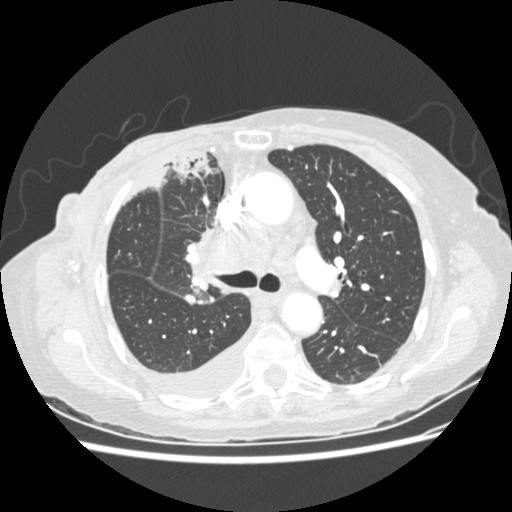
Axial chest CT slice 172 of 238 (counted from the lowest slice); tube voltage 120 kVp, convolution kernel STANDARD; slices 1.25 mm thick, image width 340 mm.
Pulmonary nodule at left=184, top=294, right=196, bottom=305 (box = the union of the readers' outlines on this slice), outlined by two of the four readers; median longest diameter on this slice 9.3 mm (readers' outlines 9.2–9.4 mm). Ratings, median across the readers with their spread, for the whole nodule: texture 5/5 (solid), both readers agreeing; margin 4.5/5 at the median of two readers, spread 4/5 to 5/5 (circumscribed); sphericity 4/5, both readers agreeing; calcification absent, both readers agreeing; internal structure soft tissue from both readers; subtlety 5/5 from both readers; median malignancy likelihood 4/5 (readers ranged 3–5). Scale key (1–5): texture non-solid→solid, margin indistinct→circumscribed, sphericity linear→round, subtlety extremely subtle→obvious, malignancy likelihood highly unlikely→highly suspicious of cancer. Box edges are in pixels from the top-left corner of the image.